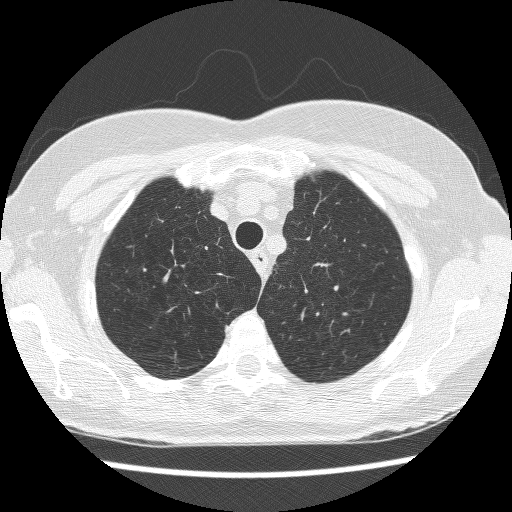
One axial slice (200 of 241, counting up from the lowest) of a chest CT acquired at 120 kVp with the BONE kernel; the image is 312 mm wide and the slice is 1.25 mm thick.
Pulmonary nodule, outlined by one of the four readers. Box on this slice left=224, top=325, right=228, bottom=333, that reader's outline on this slice; longest diameter on this slice 5.5 mm. That reader's ratings, for the whole nodule: texture 4/5; margin 4/5; sphericity 3/5 (ovoid); calcification absent; internal structure soft tissue; subtlety 4/5; malignancy likelihood 4/5. Scale key (1–5): texture non-solid→solid, margin indistinct→circumscribed, sphericity linear→round, subtlety extremely subtle→obvious, malignancy likelihood highly unlikely→highly suspicious of cancer. Box edges are in pixels from the top-left corner of the image.